One axial slice (153 of 187, counting up from the lowest) of a chest CT acquired at 120 kVp with the B30f kernel; the image is 380 mm wide and the slice is 2.00 mm thick.
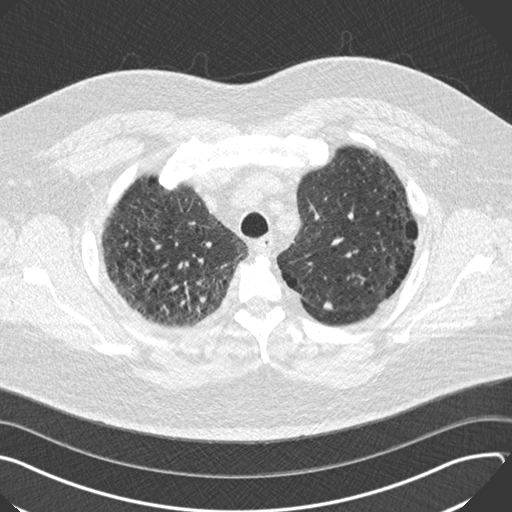
Pulmonary nodule at left=322, top=300, right=333, bottom=311 (box = the union of the readers' outlines on this slice), outlined by all four readers; the four outlines give a longest diameter on this slice between 7.7 and 9.7 mm. The readers' ratings, as ranges where they differ, for the whole nodule: texture from 4/5 to 5/5 (solid) across the four readers; margin from 4/5 to 5/5 (circumscribed) across the four readers; sphericity 4/5 from all four readers; calcification absent, all four readers agreeing; internal structure soft tissue from all four readers; subtlety rated between 3 and 5 out of 5 by the four readers; malignancy likelihood from 2/5 to 4/5 across the four readers. Scale key (1–5): texture non-solid→solid, margin indistinct→circumscribed, sphericity linear→round, subtlety extremely subtle→obvious, malignancy likelihood highly unlikely→highly suspicious of cancer. Box edges are in pixels from the top-left corner of the image.